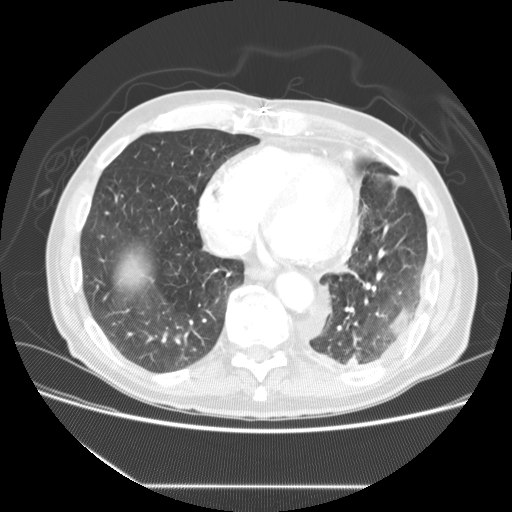
Axial chest CT slice 62 of 149 (counted from the lowest slice); 2.50 mm thick, image width 380 mm. Pulmonary nodule, outlined by one of the four readers. Box on this slice left=347, top=356, right=357, bottom=365, that reader's outline on this slice; longest diameter on this slice 8.0 mm. Ratings by that reader, for the whole nodule: texture 5/5 (solid); margin 5/5 (circumscribed); sphericity 4/5; calcification absent; internal structure soft tissue; subtlety 3/5; malignancy likelihood 2/5. Scale key (1–5): texture non-solid→solid, margin indistinct→circumscribed, sphericity linear→round, subtlety extremely subtle→obvious, malignancy likelihood highly unlikely→highly suspicious of cancer. Box edges are in pixels from the top-left corner of the image.
Tube voltage 120 kVp; convolution kernel STANDARD.